Axial slice 285 of 417 of a chest CT (slice 1 is the lowest), reconstructed with the STANDARD kernel at 120 kVp; 1.25 mm slice thickness and 360 mm image width.
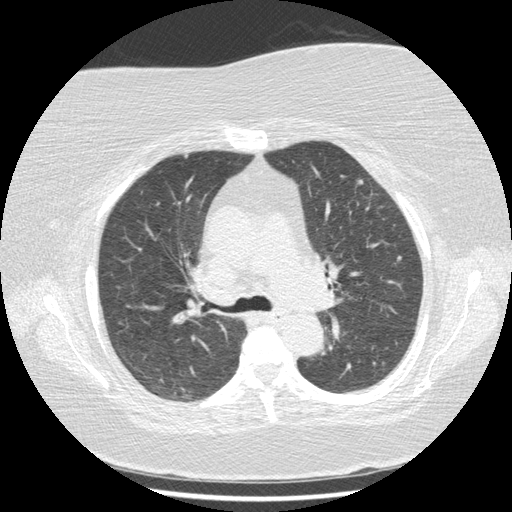
Two pulmonary nodules are outlined on this slice; from the image's left to its right: (1) Pulmonary nodule at left=184, top=155, right=189, bottom=158 (box = that reader's outline on this slice), outlined by one of the four readers; longest diameter on this slice 3.8 mm. That reader's ratings, for the whole nodule: texture 5/5 (solid); margin 5/5 (circumscribed); sphericity 4/5; calcification absent; internal structure soft tissue; subtlety 5/5; malignancy likelihood 3/5. (2) Pulmonary nodule, outlined by three of the four readers. Box on this slice left=395, top=255, right=403, bottom=262, the union of the readers' outlines on this slice; longest diameter on this slice 4.1–6.3 mm across the three outlines. Ratings across the readers, for the whole nodule: texture from 4/5 to 5/5 (solid) across the three readers; margin from 4/5 to 5/5 (circumscribed) across the three readers; sphericity from 4/5 to 5/5 (round) across the three readers; calcification absent from all three readers; internal structure soft tissue from all three readers; subtlety from 4/5 to 5/5 across the three readers; malignancy likelihood from 2/5 to 3/5 across the three readers. Scale key (1–5): texture non-solid→solid, margin indistinct→circumscribed, sphericity linear→round, subtlety extremely subtle→obvious, malignancy likelihood highly unlikely→highly suspicious of cancer. Box edges are in pixels from the top-left corner of the image.